Axial chest CT slice 346 of 445 (counted from the lowest slice); tube voltage 120 kVp, convolution kernel STANDARD; slices 1.25 mm thick, image width 330 mm.
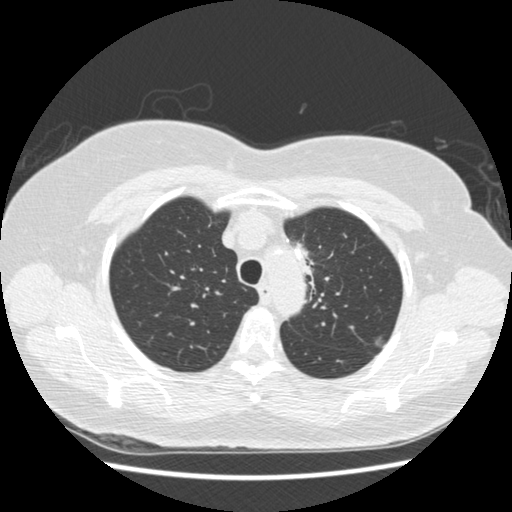
Two pulmonary nodules on this slice, listed from the image's left to its right. (1) Pulmonary nodule at left=294, top=243, right=313, bottom=275 (box = that reader's outline on this slice), outlined by one of the four readers; longest diameter on this slice 22.5 mm. Ratings by that reader, for the whole nodule: texture 5/5 (solid); margin 2/5; sphericity 2/5; calcification absent; internal structure soft tissue; subtlety 5/5; malignancy likelihood 4/5. (2) Pulmonary nodule, outlined by all four readers. Box on this slice left=374, top=336, right=386, bottom=349, the union of the readers' outlines on this slice; median longest diameter on this slice 7.4 mm (readers' outlines 6.3–8.6 mm). Ratings, median across the readers with their spread, for the whole nodule: texture 2/5 at the median of four readers, spread 1/5 (non-solid) to 4/5; margin 4/5 at the median of four readers, spread 2/5 to 5/5 (circumscribed); median sphericity 4/5 (readers ranged 3/5 (ovoid) to 5/5 (round)); calcification absent, all four readers agreeing; internal structure soft tissue from all four readers; median subtlety 3/5 (readers ranged 3–5); median malignancy likelihood 4/5 (readers ranged 2–5). Scale key (1–5): texture non-solid→solid, margin indistinct→circumscribed, sphericity linear→round, subtlety extremely subtle→obvious, malignancy likelihood highly unlikely→highly suspicious of cancer. Box edges are in pixels from the top-left corner of the image.